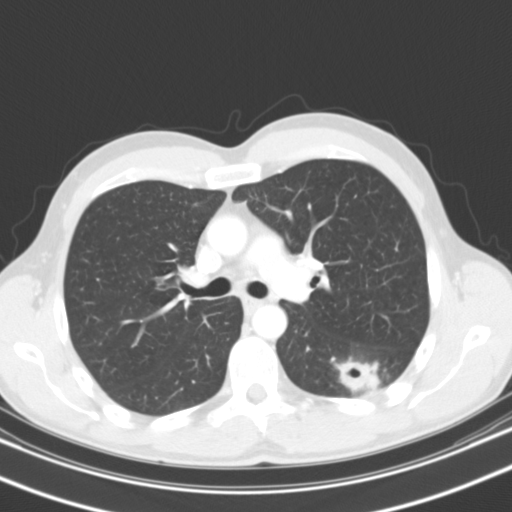
This is axial slice 74 of 119 (slice 1 is the lowest) of a chest CT; the image is 333 mm wide and the slice is 3.00 mm thick. Pulmonary nodule outlined by all four readers; box left=334, top=356, right=383, bottom=396 (the union of the readers' outlines on this slice); longest diameter on this slice 30.6–34.9 mm across the four outlines. The readers' ratings, as ranges where they differ, for the whole nodule: texture from 4/5 to 5/5 (solid) across the four readers; margin from 1/5 (indistinct) to 4/5 across the four readers; sphericity from 3/5 (ovoid) to 5/5 (round) across the four readers; calcification absent from all four readers; internal structure: soft tissue (three), air (one); subtlety 5/5, all four readers agreeing; malignancy likelihood from 2/5 to 5/5 across the four readers. Scale key (1–5): texture non-solid→solid, margin indistinct→circumscribed, sphericity linear→round, subtlety extremely subtle→obvious, malignancy likelihood highly unlikely→highly suspicious of cancer. Box edges are in pixels from the top-left corner of the image.
Tube voltage 130 kVp; convolution kernel B31s.